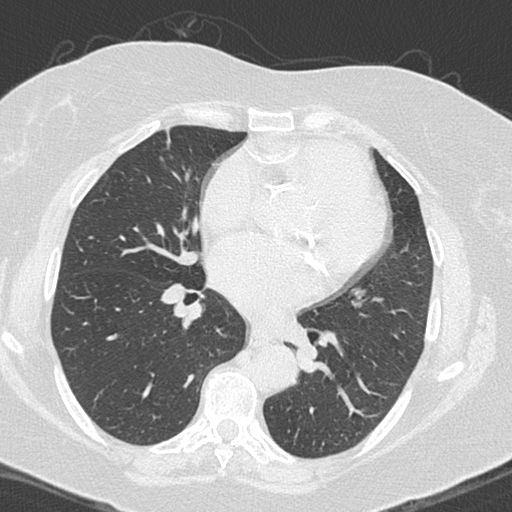
Chest CT, axial plane, 120 kVp, kernel B45f. Slice 151/300 from the bottom of the scan; thickness 1.00 mm; image width 310 mm.
No nodule of 3 mm or larger was outlined by any of the four readers on this slice.